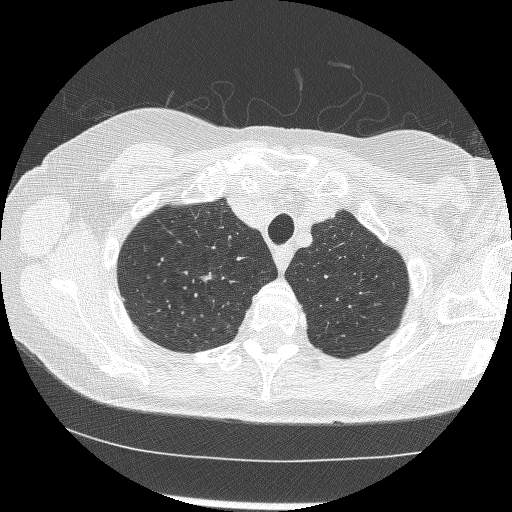
Chest CT, axial plane, 120 kVp, kernel BONE. Slice 210/246 from the bottom of the scan; thickness 1.25 mm; image width 300 mm.
Pulmonary nodule at left=200, top=272, right=214, bottom=282 (box = the union of the readers' outlines on this slice), outlined by all four readers; longest diameter on this slice 7.2 mm on average over the four outlines (5.2–8.4 mm). The readers' prevailing ratings and who disagreed, for the whole nodule: texture 5/5 (solid) by two of four readers; the rest gave 3/5 (part-solid) (one), 4/5 (one); margin 3/5 by two of four readers; the rest gave 1/5 (indistinct) (one), 2/5 (one); sphericity 2/5 by three of four readers; the rest gave 3/5 (ovoid) (one); calcification absent, all four readers agreeing; internal structure soft tissue from all four readers; subtlety 3/5 by two of four readers; the rest gave 4/5 (one), 5/5 (one); malignancy likelihood 4/5 by two of four readers; the rest gave 3/5 (one), 5/5 (one). Scale key (1–5): texture non-solid→solid, margin indistinct→circumscribed, sphericity linear→round, subtlety extremely subtle→obvious, malignancy likelihood highly unlikely→highly suspicious of cancer. Box edges are in pixels from the top-left corner of the image.